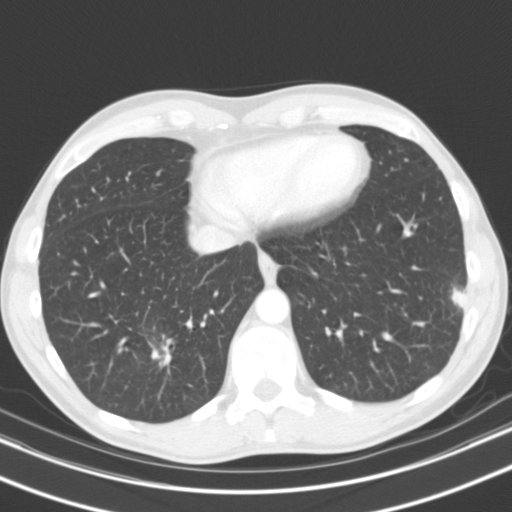
Axial chest CT slice 37 of 119 (counted from the lowest slice); 3.00 mm thick, image width 333 mm. Pulmonary nodule at left=450, top=283, right=467, bottom=309 (box = the union of the readers' outlines on this slice), outlined by all four readers; median longest diameter on this slice 15.4 mm (readers' outlines 13.7–17.5 mm). Ratings, median across the readers with their spread, for the whole nodule: texture 4.5/5 at the median of four readers, spread 4/5 to 5/5 (solid); median margin 4/5 (readers ranged 2/5 to 4/5); sphericity 3.5/5 at the median of four readers, spread 3/5 (ovoid) to 5/5 (round); calcification absent, all four readers agreeing; internal structure soft tissue, all four readers agreeing; median subtlety 5/5 (readers ranged 4–5); median malignancy likelihood 3.5/5 (readers ranged 2–5). Scale key (1–5): texture non-solid→solid, margin indistinct→circumscribed, sphericity linear→round, subtlety extremely subtle→obvious, malignancy likelihood highly unlikely→highly suspicious of cancer. Box edges are in pixels from the top-left corner of the image.
Acquired at 130 kVp and reconstructed with the B31s kernel.